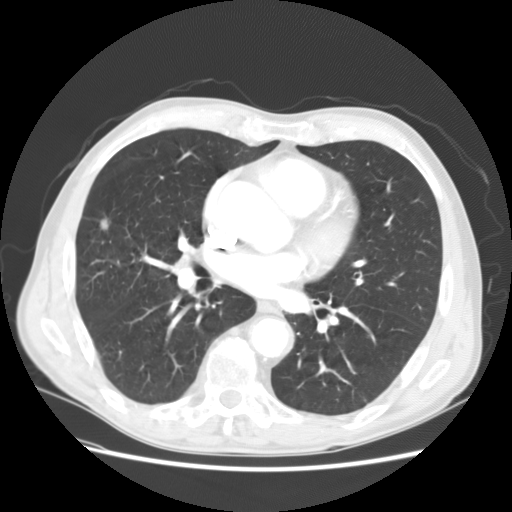
Chest CT, axial plane, 120 kVp, kernel STANDARD. Slice 76/147 from the bottom of the scan; thickness 2.50 mm; image width 360 mm.
Pulmonary nodule outlined by all four readers; box left=98, top=217, right=109, bottom=230 (the union of the readers' outlines on this slice); longest diameter on this slice 8.0–10.1 mm across the four outlines. The readers' ratings, as ranges where they differ, for the whole nodule: texture from 4/5 to 5/5 (solid) across the four readers; margin from 4/5 to 5/5 (circumscribed) across the four readers; sphericity from 4/5 to 5/5 (round) across the four readers; calcification absent, all four readers agreeing; internal structure soft tissue, all four readers agreeing; subtlety from 3/5 to 5/5 across the four readers; malignancy likelihood rated between 2 and 4 out of 5 by the four readers. Scale key (1–5): texture non-solid→solid, margin indistinct→circumscribed, sphericity linear→round, subtlety extremely subtle→obvious, malignancy likelihood highly unlikely→highly suspicious of cancer. Box edges are in pixels from the top-left corner of the image.